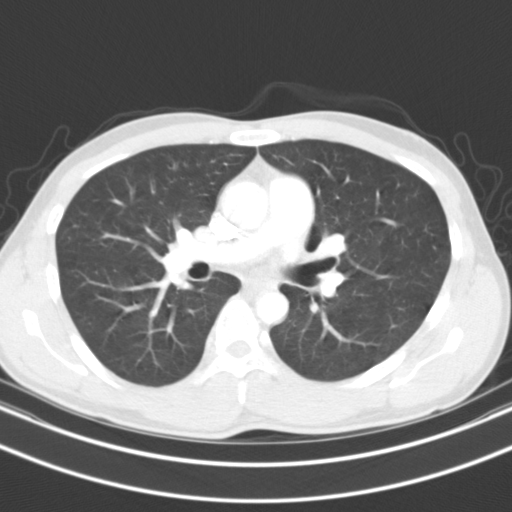
Axial slice 60 of 104 of a chest CT (slice 1 is the lowest), reconstructed with the B31s kernel at 130 kVp; 3.00 mm slice thickness and 326 mm image width.
No nodule 3 mm or larger was outlined here by any reader.